Chest CT, axial plane, 120 kVp, kernel STANDARD. Slice 408/458 from the bottom of the scan; thickness 1.25 mm; image width 300 mm.
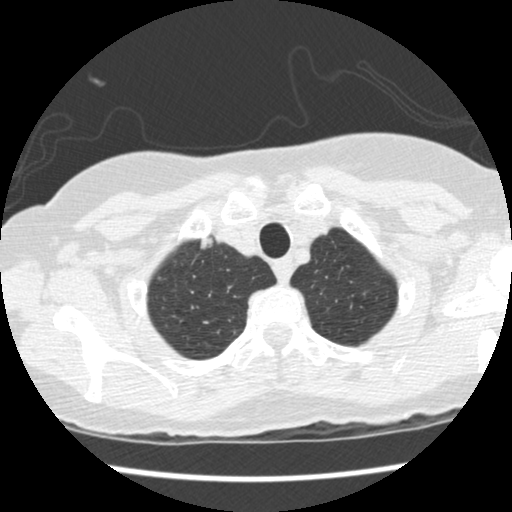
Pulmonary nodule outlined by all four readers; box left=200, top=237, right=213, bottom=251 (the union of the readers' outlines on this slice); longest diameter on this slice 8.9 mm on average over the four outlines (8.0–9.6 mm). Ratings, by the readers' most common answer with dissent counted, for the whole nodule: texture 5/5 (solid) by three of four readers; the rest gave 4/5 (one); margin split among the readers: 4/5 (two), 5/5 (circumscribed) (two); sphericity 3/5 (ovoid) by two of four readers; the rest gave 4/5 (one), 5/5 (round) (one); calcification absent from all four readers; internal structure soft tissue from all four readers; subtlety split among the readers: 4/5 (two), 5/5 (two); malignancy likelihood 4/5 by two of four readers; the rest gave 2/5 (one), 3/5 (one). Scale key (1–5): texture non-solid→solid, margin indistinct→circumscribed, sphericity linear→round, subtlety extremely subtle→obvious, malignancy likelihood highly unlikely→highly suspicious of cancer. Box edges are in pixels from the top-left corner of the image.